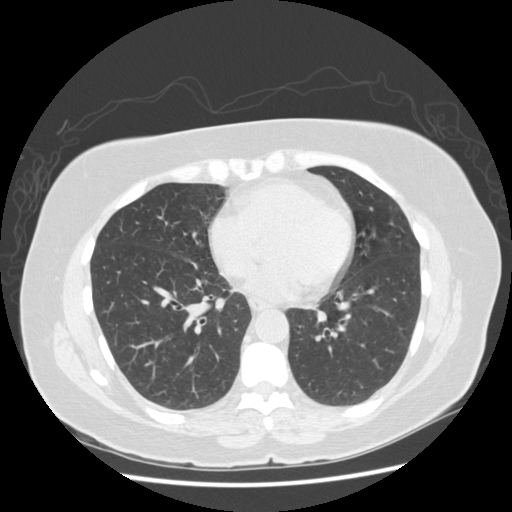
One axial slice (200 of 481, counting up from the lowest) of a chest CT acquired at 120 kVp with the STANDARD kernel; the image is 360 mm wide and the slice is 1.25 mm thick.
No nodule 3 mm or larger was outlined here by any reader.